Chest CT, axial plane, 120 kVp, kernel STANDARD. Slice 31/145 from the bottom of the scan; thickness 2.50 mm; image width 400 mm.
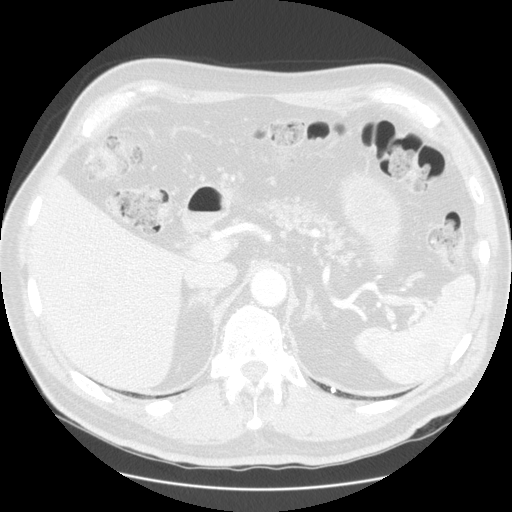
Pulmonary nodule, outlined by two of the four readers. Box on this slice left=331, top=387, right=335, bottom=393, the union of the readers' outlines on this slice; longest diameter on this slice 4.2–4.9 mm across the two outlines. The readers' ratings, as ranges where they differ, for the whole nodule: texture 5/5 (solid) from both readers; margin 5/5 (circumscribed), both readers agreeing; sphericity 5/5 (round) from both readers; calcification solid calcification from both readers; internal structure soft tissue, both readers agreeing; subtlety from 3/5 to 4/5 across the two readers; malignancy likelihood 1/5, both readers agreeing. Scale key (1–5): texture non-solid→solid, margin indistinct→circumscribed, sphericity linear→round, subtlety extremely subtle→obvious, malignancy likelihood highly unlikely→highly suspicious of cancer. Box edges are in pixels from the top-left corner of the image.